Chest CT, axial plane, 120 kVp, kernel BONE. Slice 155/225 from the bottom of the scan; thickness 1.25 mm; image width 326 mm.
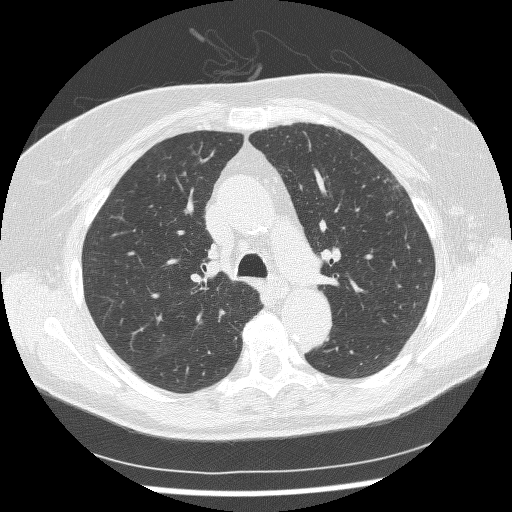
This slice carries no reader outline of a nodule 3 mm or larger.